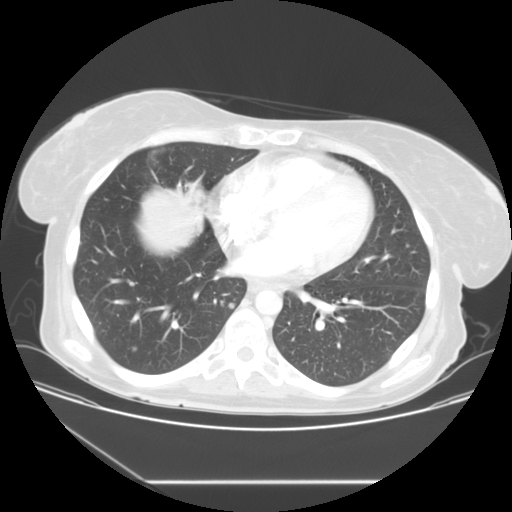
Axial slice 59 of 117 of a chest CT (slice 1 is the lowest), reconstructed with the STANDARD kernel at 120 kVp; 2.50 mm slice thickness and 400 mm image width.
Two pulmonary nodules are outlined on this slice; from the image's left to its right: (1) Pulmonary nodule, outlined by one of the four readers. Box on this slice left=132, top=346, right=137, bottom=352, that reader's outline on this slice; longest diameter on this slice 5.0 mm. That reader's ratings, for the whole nodule: texture 5/5 (solid); margin 3/5; sphericity 5/5 (round); calcification absent; internal structure soft tissue; subtlety 2/5; malignancy likelihood 2/5. (2) Pulmonary nodule, outlined by three of the four readers. Box on this slice left=228, top=303, right=235, bottom=309, the union of the readers' outlines on this slice; longest diameter on this slice 6.2 mm on average over the three outlines (5.6–6.7 mm). The readers' prevailing ratings and who disagreed, for the whole nodule: texture 5/5 (solid), all three readers agreeing; most readers (two of three) put margin at 5/5 (circumscribed), others 4/5 (one); sphericity 5/5 (round), all three readers agreeing; calcification absent from all three readers; internal structure soft tissue from all three readers; subtlety 3/5 by two of three readers; the rest gave 5/5 (one); malignancy likelihood 3/5 by two of three readers; the rest gave 2/5 (one). Scale key (1–5): texture non-solid→solid, margin indistinct→circumscribed, sphericity linear→round, subtlety extremely subtle→obvious, malignancy likelihood highly unlikely→highly suspicious of cancer. Box edges are in pixels from the top-left corner of the image.